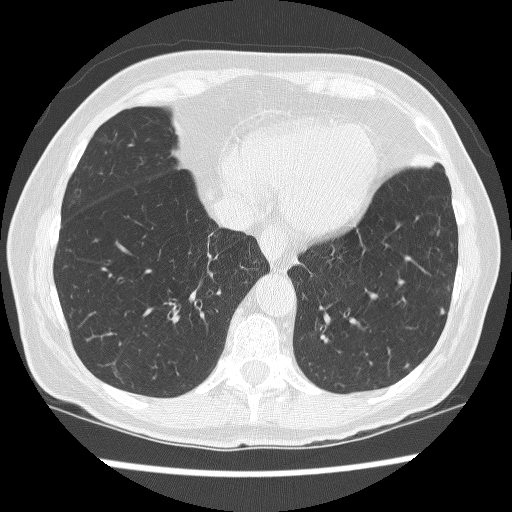
Axial slice 78 of 241 of a chest CT (slice 1 is the lowest), reconstructed with the BONE kernel at 120 kVp; 1.25 mm slice thickness and 312 mm image width.
Pulmonary nodule at left=439, top=306, right=446, bottom=316 (box = the union of the readers' outlines on this slice), outlined by two of the four readers; longest diameter on this slice 5.5 mm on average over the two outlines (4.6–6.4 mm). Ratings, by the readers' most common answer with dissent counted, for the whole nodule: texture split among the readers: 3/5 (part-solid) (one), 4/5 (one); margin split among the readers: 2/5 (one), 5/5 (circumscribed) (one); sphericity 3/5 (ovoid), both readers agreeing; calcification absent, both readers agreeing; internal structure soft tissue, both readers agreeing; subtlety split among the readers: 2/5 (one), 3/5 (one); malignancy likelihood split among the readers: 2/5 (one), 3/5 (one). Scale key (1–5): texture non-solid→solid, margin indistinct→circumscribed, sphericity linear→round, subtlety extremely subtle→obvious, malignancy likelihood highly unlikely→highly suspicious of cancer. Box edges are in pixels from the top-left corner of the image.